Axial chest CT slice 60 of 150 (counted from the lowest slice); tube voltage 120 kVp, convolution kernel STANDARD; slices 2.50 mm thick, image width 420 mm.
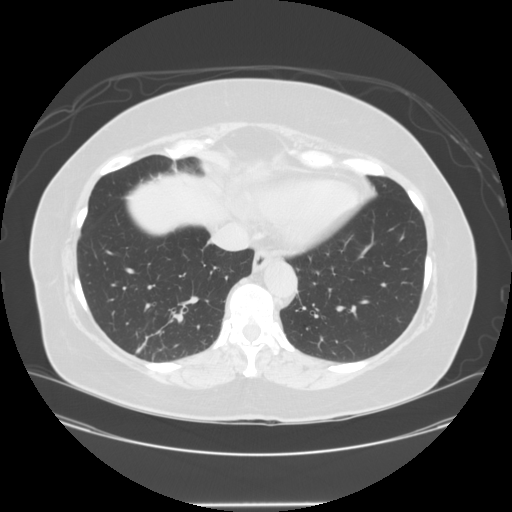
Pulmonary nodule outlined by three of the four readers; box left=140, top=333, right=173, bottom=354 (the union of the readers' outlines on this slice); longest diameter on this slice 17.2 mm on average over the three outlines (8.1–27.7 mm). The readers' prevailing ratings and who disagreed, for the whole nodule: texture 5/5 (solid) from all three readers; margin 4/5 by two of three readers; the rest gave 2/5 (one); sphericity split among the readers: 3/5 (ovoid) (one), 4/5 (one), 5/5 (round) (one); calcification absent, all three readers agreeing; internal structure soft tissue, all three readers agreeing; subtlety 5/5, all three readers agreeing; malignancy likelihood 5/5, all three readers agreeing. Scale key (1–5): texture non-solid→solid, margin indistinct→circumscribed, sphericity linear→round, subtlety extremely subtle→obvious, malignancy likelihood highly unlikely→highly suspicious of cancer. Box edges are in pixels from the top-left corner of the image.